Axial slice 161 of 368 of a chest CT (slice 1 is the lowest), reconstructed with the B70f kernel at 120 kVp; 2.00 mm slice thickness and 319 mm image width.
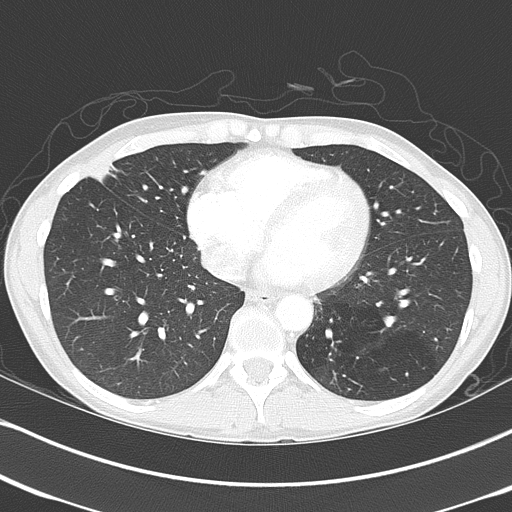
Pulmonary nodule, outlined by all four readers, two of them on this slice. Box on this slice left=88, top=163, right=120, bottom=186, the union of the readers' outlines on this slice; median longest diameter on this slice 18.1 mm (readers' outlines 15.6–20.6 mm). Ratings, median across the readers with their spread, for the whole nodule: texture 5/5 (solid) from all four readers; median margin 4/5 (readers ranged 2/5 to 5/5 (circumscribed)); median sphericity 3/5 (ovoid) (readers ranged 2/5 to 3/5 (ovoid)); calcification split among the readers: laminated calcification (one), absent (one), popcorn calcification (one), non-central calcification (one); internal structure soft tissue from all four readers; subtlety 5/5 from all four readers; median malignancy likelihood 3/5 (readers ranged 1–5). Scale key (1–5): texture non-solid→solid, margin indistinct→circumscribed, sphericity linear→round, subtlety extremely subtle→obvious, malignancy likelihood highly unlikely→highly suspicious of cancer. Box edges are in pixels from the top-left corner of the image.